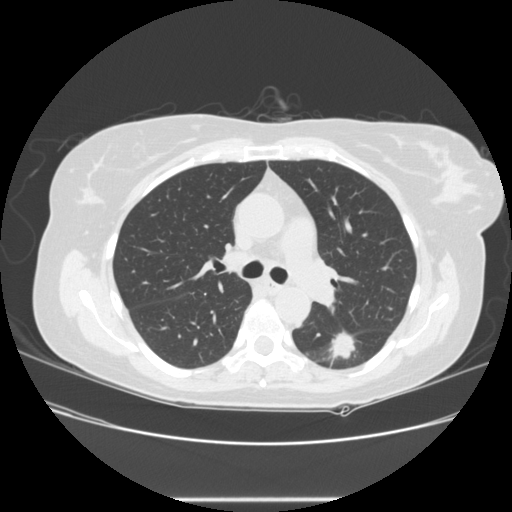
One axial slice (160 of 245, counting up from the lowest) of a chest CT acquired at 120 kVp with the STANDARD kernel; the image is 374 mm wide and the slice is 1.25 mm thick.
Pulmonary nodule outlined by all four readers; box left=318, top=328, right=358, bottom=367 (the union of the readers' outlines on this slice); the four outlines give a longest diameter on this slice between 21.7 and 31.4 mm. Ratings across the readers, for the whole nodule: texture 5/5 (solid) from all four readers; margin from 1/5 (indistinct) to 4/5 across the four readers; sphericity from 2/5 to 4/5 across the four readers; calcification absent, all four readers agreeing; internal structure soft tissue from all four readers; subtlety 5/5 from all four readers; malignancy likelihood 4–5/5 (the readers disagree). Scale key (1–5): texture non-solid→solid, margin indistinct→circumscribed, sphericity linear→round, subtlety extremely subtle→obvious, malignancy likelihood highly unlikely→highly suspicious of cancer. Box edges are in pixels from the top-left corner of the image.